Axial slice 75 of 119 of a chest CT (slice 1 is the lowest), reconstructed with the FC01 kernel at 135 kVp; 3.00 mm slice thickness and 328 mm image width.
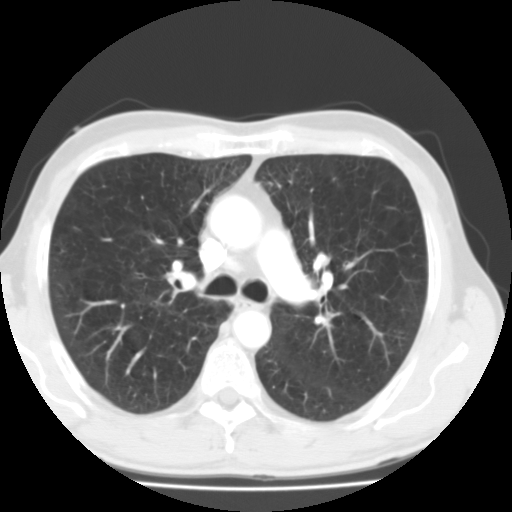
No nodule 3 mm or larger was outlined here by any reader.